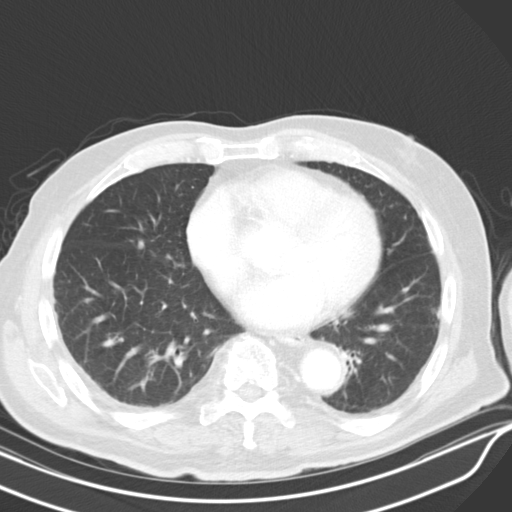
This is axial slice 221 of 319 (slice 1 is the lowest) of a chest CT; the image is 373 mm wide and the slice is 4.00 mm thick. Pulmonary nodule at left=138, top=240, right=144, bottom=249 (box = the union of the readers' outlines on this slice), outlined by three of the four readers; longest diameter on this slice 6.9–7.2 mm across the three outlines. Ratings across the readers, for the whole nodule: texture from 2/5 to 5/5 (solid) across the three readers; margin from 2/5 to 4/5 across the three readers; sphericity from 2/5 to 4/5 across the three readers; calcification absent from all three readers; internal structure soft tissue from all three readers; subtlety 2–5/5 (the readers disagree); malignancy likelihood rated between 2 and 3 out of 5 by the three readers. Scale key (1–5): texture non-solid→solid, margin indistinct→circumscribed, sphericity linear→round, subtlety extremely subtle→obvious, malignancy likelihood highly unlikely→highly suspicious of cancer. Box edges are in pixels from the top-left corner of the image.
Tube voltage 130 kVp; convolution kernel B30s.